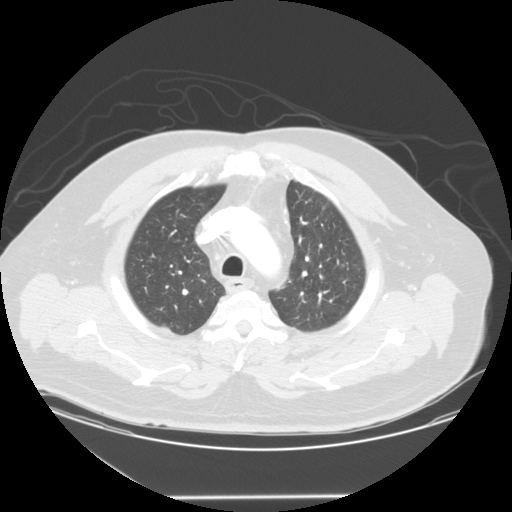
This is axial slice 107 of 127 (slice 1 is the lowest) of a chest CT; the image is 440 mm wide and the slice is 2.50 mm thick. Pulmonary nodule, outlined by three of the four readers, one of them on this slice. Box on this slice left=321, top=205, right=325, bottom=211, the one reader's outline on this slice; longest diameter on this slice 5.8 mm. Ratings across the readers, for the whole nodule: texture from 4/5 to 5/5 (solid) across the three readers; margin from 2/5 to 4/5 across the three readers; sphericity from 2/5 to 3/5 (ovoid) across the three readers; calcification absent from all three readers; internal structure soft tissue from all three readers; subtlety from 2/5 to 4/5 across the three readers; malignancy likelihood 2–3/5 (the readers disagree). Scale key (1–5): texture non-solid→solid, margin indistinct→circumscribed, sphericity linear→round, subtlety extremely subtle→obvious, malignancy likelihood highly unlikely→highly suspicious of cancer. Box edges are in pixels from the top-left corner of the image.
Tube voltage 120 kVp; convolution kernel STANDARD.